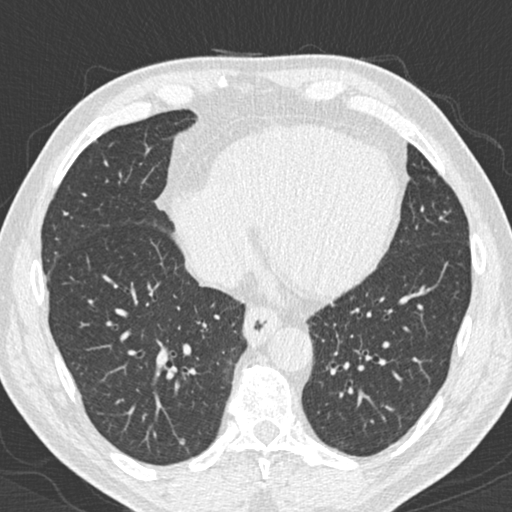
Axial slice 74 of 197 of a chest CT (slice 1 is the lowest), reconstructed with the B30f kernel at 120 kVp; 2.00 mm slice thickness and 320 mm image width.
Pulmonary nodule outlined by two of the four readers; box left=179, top=439, right=185, bottom=445 (the union of the readers' outlines on this slice); median longest diameter on this slice 4.2 mm (readers' outlines 3.5–4.9 mm). Ratings, median across the readers with their spread, for the whole nodule: texture 4/5 at the median of two readers, spread 3/5 (part-solid) to 5/5 (solid); median margin 3.5/5 (readers ranged 2/5 to 5/5 (circumscribed)); sphericity 3/5 (ovoid) from both readers; calcification absent, both readers agreeing; internal structure soft tissue, both readers agreeing; median subtlety 4.5/5 (readers ranged 4–5); malignancy likelihood 2.5/5 at the median of two readers, spread 2–3. Scale key (1–5): texture non-solid→solid, margin indistinct→circumscribed, sphericity linear→round, subtlety extremely subtle→obvious, malignancy likelihood highly unlikely→highly suspicious of cancer. Box edges are in pixels from the top-left corner of the image.